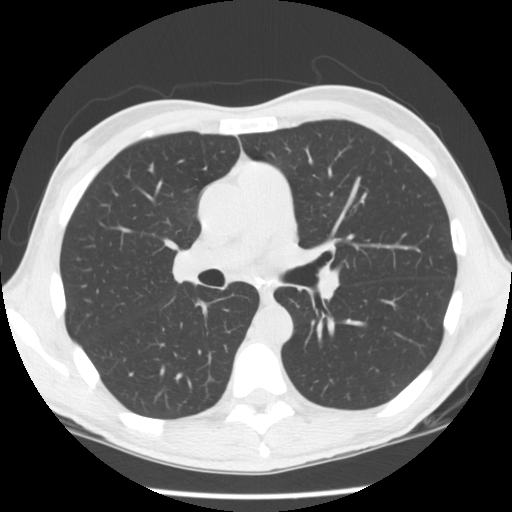
Slice 85/163 of a chest CT, counting up from the lowest; image width 340 mm, slice thickness 2.50 mm. No nodule 3 mm or larger was outlined here by any reader.
Tube voltage 120 kVp; convolution kernel STANDARD.